Chest CT, axial plane, 120 kVp, kernel STANDARD. Slice 407/458 from the bottom of the scan; thickness 1.25 mm; image width 300 mm.
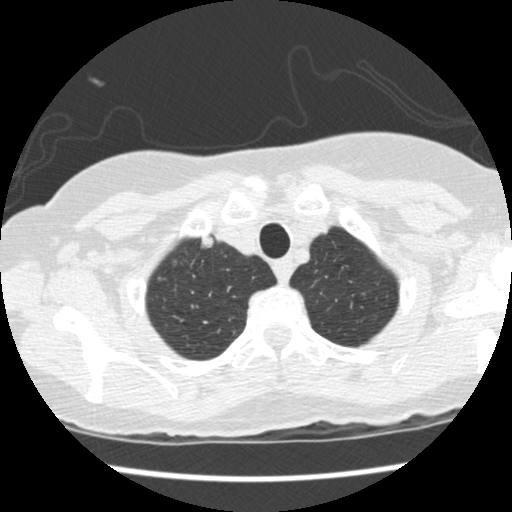
Pulmonary nodule at left=200, top=235, right=214, bottom=249 (box = the union of the readers' outlines on this slice), outlined by all four readers; median longest diameter on this slice 9.2 mm (readers' outlines 8.8–9.2 mm). Ratings, median across the readers with their spread, for the whole nodule: texture 5/5 (solid) at the median of four readers, spread 4/5 to 5/5 (solid); median margin 4.5/5 (readers ranged 4/5 to 5/5 (circumscribed)); median sphericity 3.5/5 (readers ranged 3/5 (ovoid) to 5/5 (round)); calcification absent from all four readers; internal structure soft tissue from all four readers; median subtlety 4.5/5 (readers ranged 4–5); malignancy likelihood 3.5/5 at the median of four readers, spread 2–4. Scale key (1–5): texture non-solid→solid, margin indistinct→circumscribed, sphericity linear→round, subtlety extremely subtle→obvious, malignancy likelihood highly unlikely→highly suspicious of cancer. Box edges are in pixels from the top-left corner of the image.